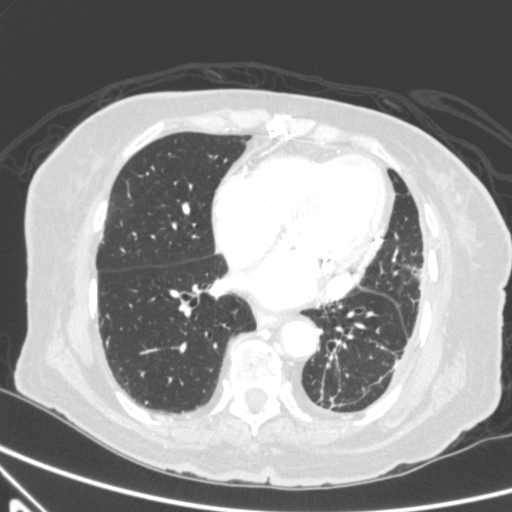
This is axial slice 231 of 590 (slice 1 is the lowest) of a chest CT; the image is 321 mm wide and the slice is 0.90 mm thick. None of the four readers outlined a nodule of 3 mm or more on this slice.
Scan settings: 120 kVp, B reconstruction kernel.